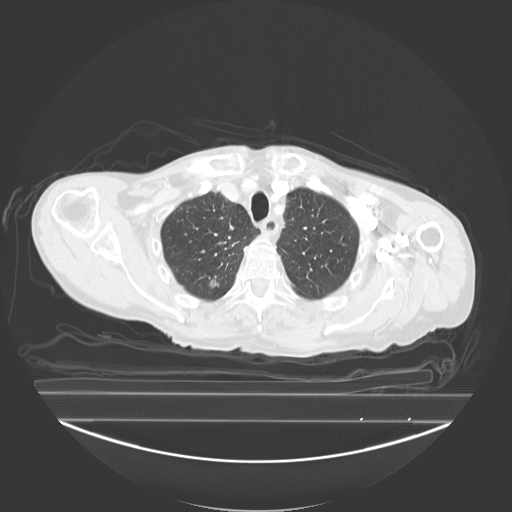
Axial chest CT slice 219 of 278 (counted from the lowest slice); tube voltage 130 kVp, convolution kernel B40s; slices 3.00 mm thick, image width 500 mm.
Pulmonary nodule outlined by all four readers; box left=209, top=278, right=219, bottom=288 (the union of the readers' outlines on this slice); longest diameter on this slice 9.2 mm on average over the four outlines (7.6–10.2 mm). Ratings, by the readers' most common answer with dissent counted, for the whole nodule: texture split among the readers: 4/5 (two), 5/5 (solid) (two); most readers (three of four) put margin at 4/5, others 2/5 (one); sphericity 3/5 (ovoid) by two of four readers; the rest gave 4/5 (one), 5/5 (round) (one); calcification absent from all four readers; internal structure soft tissue, all four readers agreeing; subtlety split among the readers: 4/5 (two), 5/5 (two); malignancy likelihood 4/5 by two of four readers; the rest gave 2/5 (one), 3/5 (one). Scale key (1–5): texture non-solid→solid, margin indistinct→circumscribed, sphericity linear→round, subtlety extremely subtle→obvious, malignancy likelihood highly unlikely→highly suspicious of cancer. Box edges are in pixels from the top-left corner of the image.